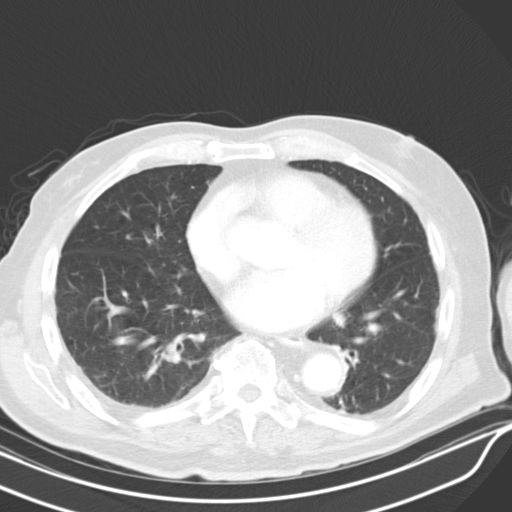
One axial slice (224 of 319, counting up from the lowest) of a chest CT acquired at 130 kVp with the B30s kernel; the image is 373 mm wide and the slice is 4.00 mm thick.
Pulmonary nodule, outlined by one of the four readers. Box on this slice left=333, top=312, right=345, bottom=327, that reader's outline on this slice; longest diameter on this slice 12.1 mm. Ratings by that reader, for the whole nodule: texture 4/5; margin 2/5; sphericity 2/5; calcification absent; internal structure soft tissue; subtlety 3/5; malignancy likelihood 3/5. Scale key (1–5): texture non-solid→solid, margin indistinct→circumscribed, sphericity linear→round, subtlety extremely subtle→obvious, malignancy likelihood highly unlikely→highly suspicious of cancer. Box edges are in pixels from the top-left corner of the image.